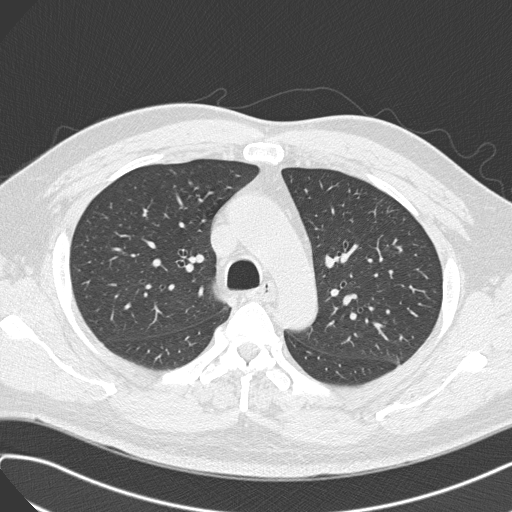
This is axial slice 222 of 308 (slice 1 is the lowest) of a chest CT; the image is 360 mm wide and the slice is 1.00 mm thick. No nodule of 3 mm or larger was outlined by any of the four readers on this slice.
Acquired at 120 kVp and reconstructed with the B45f kernel.